Chest CT, axial plane, 120 kVp, kernel LUNG. Slice 71/130 from the bottom of the scan; thickness 2.50 mm; image width 340 mm.
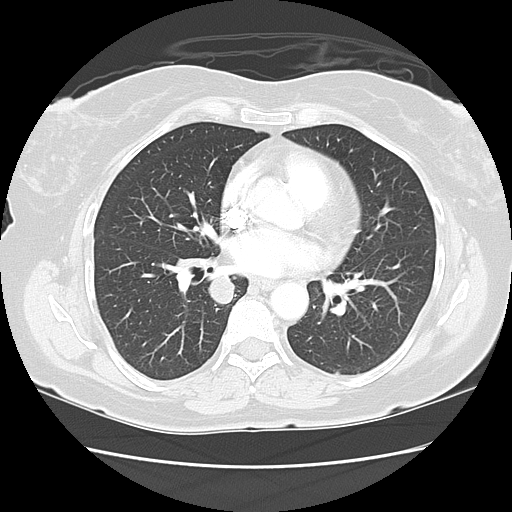
Pulmonary nodule at left=207, top=275, right=235, bottom=304 (box = the union of the readers' outlines on this slice), outlined by all four readers; longest diameter on this slice 19.4 mm on average over the four outlines (18.1–20.2 mm). The readers' prevailing ratings and who disagreed, for the whole nodule: texture 5/5 (solid), all four readers agreeing; margin 5/5 (circumscribed) by three of four readers; the rest gave 4/5 (one); sphericity split among the readers: 4/5 (two), 5/5 (round) (two); calcification absent from all four readers; internal structure soft tissue, all four readers agreeing; subtlety 5/5, all four readers agreeing; malignancy likelihood 5/5 by three of four readers; the rest gave 2/5 (one). Scale key (1–5): texture non-solid→solid, margin indistinct→circumscribed, sphericity linear→round, subtlety extremely subtle→obvious, malignancy likelihood highly unlikely→highly suspicious of cancer. Box edges are in pixels from the top-left corner of the image.